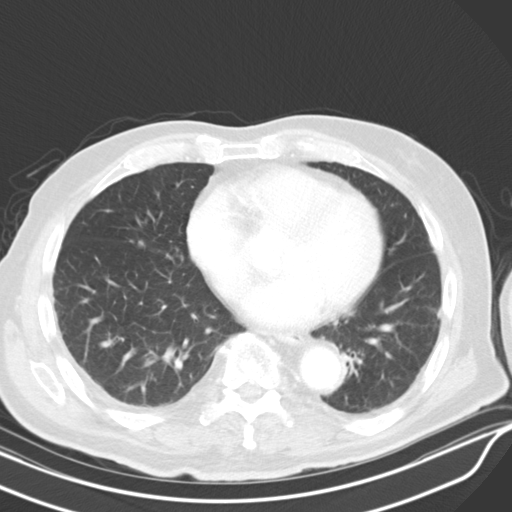
One axial slice (220 of 319, counting up from the lowest) of a chest CT acquired at 130 kVp with the B30s kernel; the image is 373 mm wide and the slice is 4.00 mm thick.
Pulmonary nodule at left=138, top=241, right=146, bottom=248 (box = the union of the readers' outlines on this slice), outlined by three of the four readers; longest diameter on this slice 5.7 mm on average over the three outlines (5.3–6.5 mm). The readers' prevailing ratings and who disagreed, for the whole nodule: texture split among the readers: 2/5 (one), 4/5 (one), 5/5 (solid) (one); most readers (two of three) put margin at 4/5, others 2/5 (one); sphericity split among the readers: 2/5 (one), 3/5 (ovoid) (one), 4/5 (one); calcification absent, all three readers agreeing; internal structure soft tissue, all three readers agreeing; subtlety split among the readers: 2/5 (one), 4/5 (one), 5/5 (one); malignancy likelihood 2/5 by two of three readers; the rest gave 3/5 (one). Scale key (1–5): texture non-solid→solid, margin indistinct→circumscribed, sphericity linear→round, subtlety extremely subtle→obvious, malignancy likelihood highly unlikely→highly suspicious of cancer. Box edges are in pixels from the top-left corner of the image.